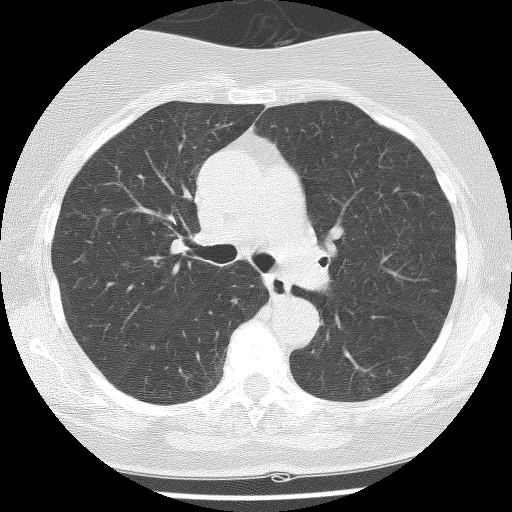
Axial slice 64 of 103 of a chest CT (slice 1 is the lowest), reconstructed with the BONE kernel at 140 kVp; 2.50 mm slice thickness and 289 mm image width.
Pulmonary nodule at left=151, top=346, right=154, bottom=349 (box = that reader's outline on this slice), outlined by one of the four readers; longest diameter on this slice 2.0 mm. Ratings by that reader, for the whole nodule: texture 1/5 (non-solid); margin 2/5; sphericity 5/5 (round); calcification absent; internal structure soft tissue; subtlety 2/5; malignancy likelihood 1/5. Scale key (1–5): texture non-solid→solid, margin indistinct→circumscribed, sphericity linear→round, subtlety extremely subtle→obvious, malignancy likelihood highly unlikely→highly suspicious of cancer. Box edges are in pixels from the top-left corner of the image.